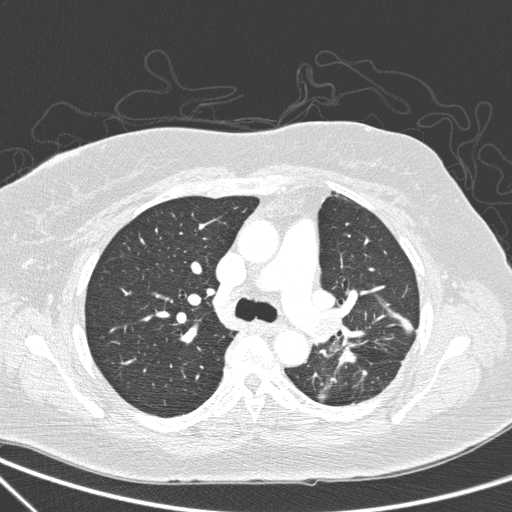
Axial chest CT slice 184 of 266 (counted from the lowest slice); tube voltage 120 kVp, convolution kernel D; slices 1.00 mm thick, image width 342 mm.
Pulmonary nodule, outlined by one of the four readers. Box on this slice left=344, top=350, right=357, bottom=362, that reader's outline on this slice; longest diameter on this slice 11.0 mm. That reader's ratings, for the whole nodule: texture 5/5 (solid); margin 3/5; sphericity 2/5; calcification absent; internal structure soft tissue; subtlety 3/5; malignancy likelihood 4/5. Scale key (1–5): texture non-solid→solid, margin indistinct→circumscribed, sphericity linear→round, subtlety extremely subtle→obvious, malignancy likelihood highly unlikely→highly suspicious of cancer. Box edges are in pixels from the top-left corner of the image.